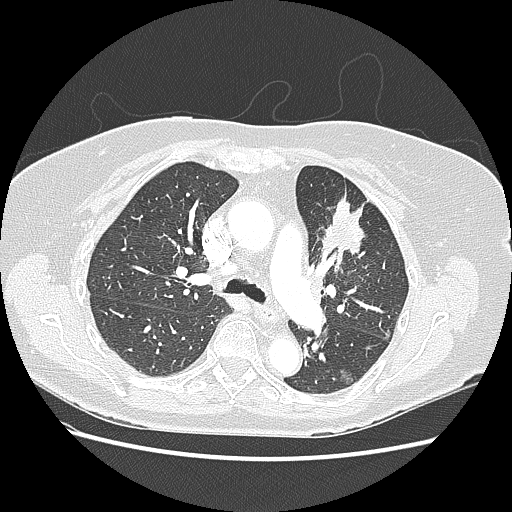
Axial chest CT slice 123 of 197 (counted from the lowest slice); tube voltage 120 kVp, convolution kernel LUNG; slices 1.25 mm thick, image width 360 mm.
Two pulmonary nodules are outlined on this slice; from the image's left to its right: (1) Pulmonary nodule, outlined by three of the four readers. Box on this slice left=339, top=368, right=354, bottom=386, the union of the readers' outlines on this slice; longest diameter on this slice 12.4–14.5 mm across the three outlines. The readers' ratings, as ranges where they differ, for the whole nodule: texture from 1/5 (non-solid) to 2/5 across the three readers; margin from 1/5 (indistinct) to 4/5 across the three readers; sphericity from 3/5 (ovoid) to 4/5 across the three readers; calcification absent from all three readers; internal structure soft tissue, all three readers agreeing; subtlety rated between 3 and 4 out of 5 by the three readers; malignancy likelihood 2–4/5 (the readers disagree). (2) Pulmonary nodule outlined by one of the four readers; box left=386, top=333, right=390, bottom=339 (that reader's outline on this slice); longest diameter on this slice 5.1 mm. That reader's ratings, for the whole nodule: texture 2/5; margin 1/5 (indistinct); sphericity 3/5 (ovoid); calcification absent; internal structure soft tissue; subtlety 1/5; malignancy likelihood 3/5. Scale key (1–5): texture non-solid→solid, margin indistinct→circumscribed, sphericity linear→round, subtlety extremely subtle→obvious, malignancy likelihood highly unlikely→highly suspicious of cancer. Box edges are in pixels from the top-left corner of the image.